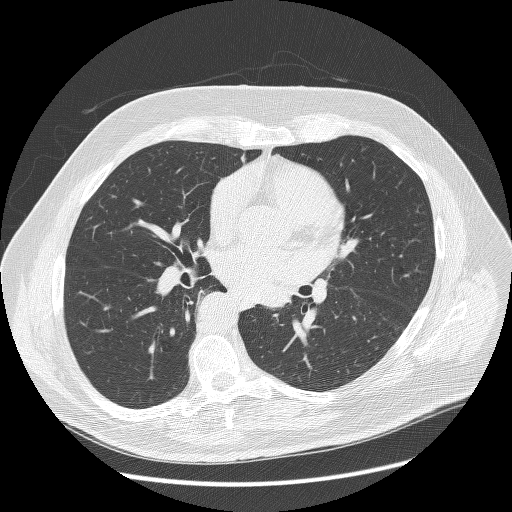
Axial chest CT slice 140 of 258 (counted from the lowest slice); 1.25 mm thick, image width 392 mm. No nodule of 3 mm or larger was outlined by any of the four readers on this slice.
Scan settings: 120 kVp, BONE reconstruction kernel.